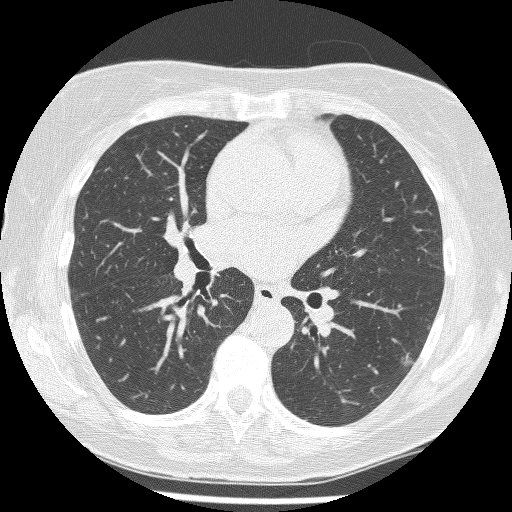
One axial slice (135 of 241, counting up from the lowest) of a chest CT acquired at 120 kVp with the BONE kernel; the image is 302 mm wide and the slice is 1.25 mm thick.
Pulmonary nodule, outlined by all four readers. Box on this slice left=399, top=352, right=415, bottom=367, the union of the readers' outlines on this slice; longest diameter on this slice 7.1–9.9 mm across the four outlines. Ratings across the readers, for the whole nodule: texture from 4/5 to 5/5 (solid) across the four readers; margin from 1/5 (indistinct) to 3/5 across the four readers; sphericity from 3/5 (ovoid) to 5/5 (round) across the four readers; calcification absent from all four readers; internal structure soft tissue from all four readers; subtlety 4–5/5 (the readers disagree); malignancy likelihood 3–5/5 (the readers disagree). Scale key (1–5): texture non-solid→solid, margin indistinct→circumscribed, sphericity linear→round, subtlety extremely subtle→obvious, malignancy likelihood highly unlikely→highly suspicious of cancer. Box edges are in pixels from the top-left corner of the image.